Axial chest CT slice 309 of 474 (counted from the lowest slice); tube voltage 120 kVp, convolution kernel STANDARD; slices 1.25 mm thick, image width 320 mm.
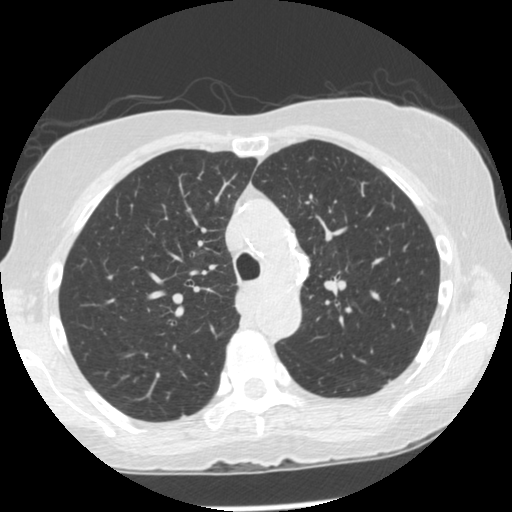
No nodule 3 mm or larger was outlined here by any reader.